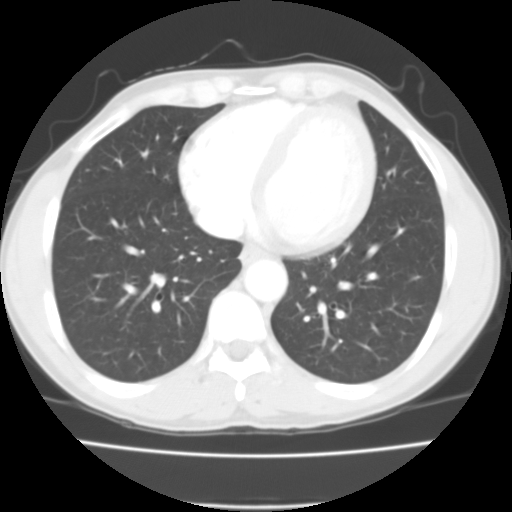
This is axial slice 40 of 104 (slice 1 is the lowest) of a chest CT; the image is 318 mm wide and the slice is 3.00 mm thick. None of the four readers outlined a nodule of 3 mm or more on this slice.
Tube voltage 135 kVp; convolution kernel FC01.